One axial slice (60 of 102, counting up from the lowest) of a chest CT acquired at 135 kVp with the FC01 kernel; the image is 414 mm wide and the slice is 3.00 mm thick.
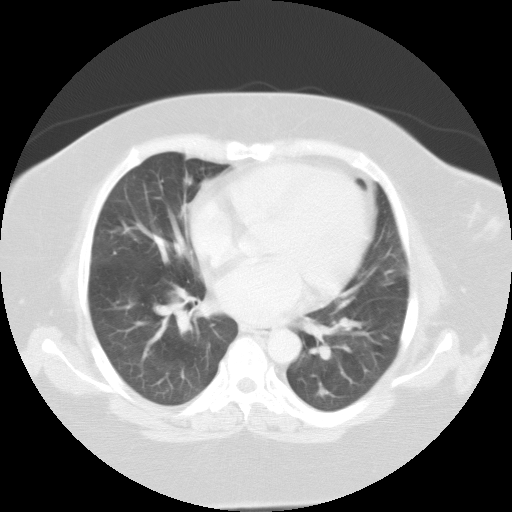
Pulmonary nodule, outlined by all four readers, three of them on this slice. Box on this slice left=184, top=177, right=193, bottom=186, the union of the readers' outlines on this slice; median longest diameter on this slice 5.8 mm (readers' outlines 4.0–8.0 mm). Ratings, median across the readers with their spread, for the whole nodule: median texture 3.5/5 (readers ranged 3/5 (part-solid) to 5/5 (solid)); median margin 3.5/5 (readers ranged 2/5 to 5/5 (circumscribed)); median sphericity 3/5 (ovoid) (readers ranged 2/5 to 3/5 (ovoid)); calcification absent, all four readers agreeing; internal structure soft tissue, all four readers agreeing; subtlety 4/5 at the median of four readers, spread 3–5; malignancy likelihood 3.5/5 at the median of four readers, spread 1–4. Scale key (1–5): texture non-solid→solid, margin indistinct→circumscribed, sphericity linear→round, subtlety extremely subtle→obvious, malignancy likelihood highly unlikely→highly suspicious of cancer. Box edges are in pixels from the top-left corner of the image.